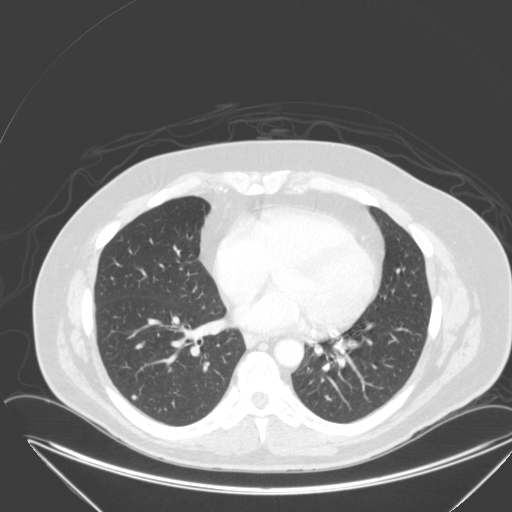
Axial slice 134 of 315 of a chest CT (slice 1 is the lowest), reconstructed with the B kernel at 120 kVp; 2.00 mm slice thickness and 425 mm image width.
Pulmonary nodule at left=131, top=395, right=137, bottom=400 (box = the union of the readers' outlines on this slice), outlined by all four readers; the four outlines give a longest diameter on this slice between 5.0 and 5.3 mm. Ratings across the readers, for the whole nodule: texture from 4/5 to 5/5 (solid) across the four readers; margin from 4/5 to 5/5 (circumscribed) across the four readers; sphericity from 4/5 to 5/5 (round) across the four readers; calcification absent from all four readers; internal structure soft tissue from all four readers; subtlety 2–5/5 (the readers disagree); malignancy likelihood from 2/5 to 3/5 across the four readers. Scale key (1–5): texture non-solid→solid, margin indistinct→circumscribed, sphericity linear→round, subtlety extremely subtle→obvious, malignancy likelihood highly unlikely→highly suspicious of cancer. Box edges are in pixels from the top-left corner of the image.